Chest CT, axial plane, 120 kVp, kernel STANDARD. Slice 94/277 from the bottom of the scan; thickness 1.25 mm; image width 450 mm.
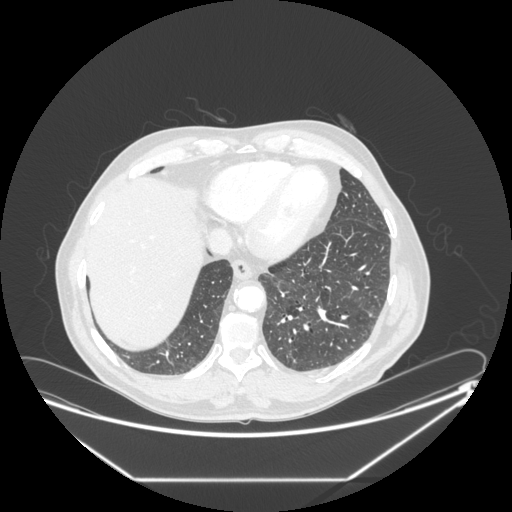
Pulmonary nodule outlined by two of the four readers; box left=343, top=192, right=349, bottom=199 (the union of the readers' outlines on this slice); longest diameter on this slice 4.4–8.1 mm across the two outlines. Ratings across the readers, for the whole nodule: texture from 4/5 to 5/5 (solid) across the two readers; margin from 3/5 to 5/5 (circumscribed) across the two readers; sphericity from 2/5 to 4/5 across the two readers; calcification absent from both readers; internal structure soft tissue, both readers agreeing; subtlety 3–5/5 (the readers disagree); malignancy likelihood 2/5, both readers agreeing. Scale key (1–5): texture non-solid→solid, margin indistinct→circumscribed, sphericity linear→round, subtlety extremely subtle→obvious, malignancy likelihood highly unlikely→highly suspicious of cancer. Box edges are in pixels from the top-left corner of the image.